Chest CT, axial plane, 120 kVp, kernel B30f. Slice 154/197 from the bottom of the scan; thickness 2.00 mm; image width 320 mm.
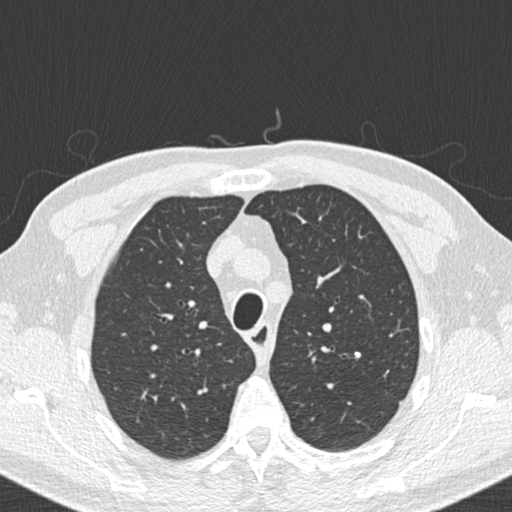
Pulmonary nodule at left=354, top=351, right=362, bottom=359 (box = the union of the readers' outlines on this slice), outlined by all four readers; the four outlines give a longest diameter on this slice between 3.1 and 5.6 mm. Ratings across the readers, for the whole nodule: texture 5/5 (solid) from all four readers; margin 5/5 (circumscribed) from all four readers; sphericity from 4/5 to 5/5 (round) across the four readers; calcification solid calcification, all four readers agreeing; internal structure soft tissue from all four readers; subtlety from 4/5 to 5/5 across the four readers; malignancy likelihood 1/5, all four readers agreeing. Scale key (1–5): texture non-solid→solid, margin indistinct→circumscribed, sphericity linear→round, subtlety extremely subtle→obvious, malignancy likelihood highly unlikely→highly suspicious of cancer. Box edges are in pixels from the top-left corner of the image.